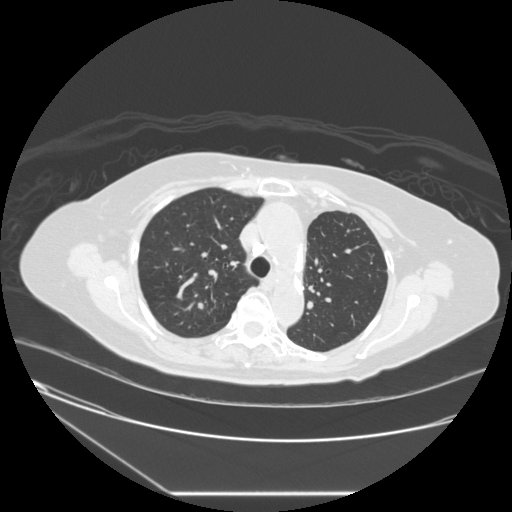
Axial slice 182 of 241 of a chest CT (slice 1 is the lowest), reconstructed with the STANDARD kernel at 120 kVp; 1.25 mm slice thickness and 396 mm image width.
Pulmonary nodule, outlined three times (the source holds two more outlines, not used). Box on this slice left=197, top=302, right=204, bottom=310, the union of the readers' outlines on this slice; the three outlines give a longest diameter on this slice between 5.6 and 6.9 mm. Ratings across the readers, for the whole nodule: texture from 4/5 to 5/5 (solid) across the three readers; margin from 4/5 to 5/5 (circumscribed) across the three readers; sphericity from 3/5 (ovoid) to 4/5 across the three readers; calcification: non-central calcification (two), absent (one); internal structure soft tissue from all three readers; subtlety 5/5 from all three readers; malignancy likelihood from 2/5 to 3/5 across the three readers. Scale key (1–5): texture non-solid→solid, margin indistinct→circumscribed, sphericity linear→round, subtlety extremely subtle→obvious, malignancy likelihood highly unlikely→highly suspicious of cancer. Box edges are in pixels from the top-left corner of the image.